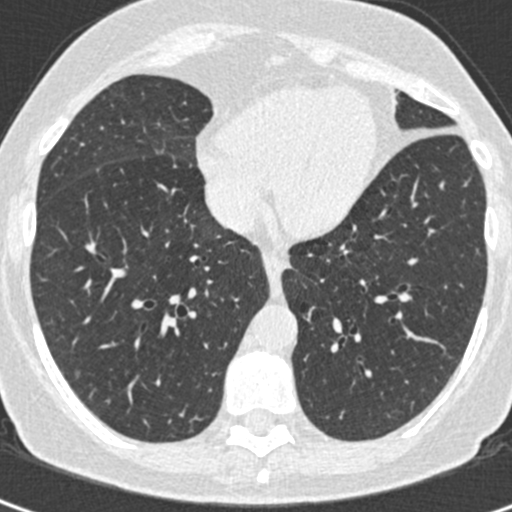
Axial chest CT slice 145 of 408 (counted from the lowest slice); tube voltage 120 kVp, convolution kernel B30f; slices 0.75 mm thick, image width 272 mm.
Pulmonary nodule outlined by all four readers, three of them on this slice; box left=74, top=370, right=81, bottom=379 (the union of the readers' outlines on this slice); longest diameter on this slice 4.4–5.0 mm across the three outlines. The readers' ratings, as ranges where they differ, for the whole nodule: texture from 4/5 to 5/5 (solid) across the four readers; margin from 2/5 to 5/5 (circumscribed) across the four readers; sphericity from 3/5 (ovoid) to 5/5 (round) across the four readers; calcification: absent (three), solid calcification (one); internal structure soft tissue, all four readers agreeing; subtlety rated between 2 and 5 out of 5 by the four readers; malignancy likelihood rated between 1 and 3 out of 5 by the four readers. Scale key (1–5): texture non-solid→solid, margin indistinct→circumscribed, sphericity linear→round, subtlety extremely subtle→obvious, malignancy likelihood highly unlikely→highly suspicious of cancer. Box edges are in pixels from the top-left corner of the image.